Chest CT, axial plane, 120 kVp, kernel D. Slice 229/300 from the bottom of the scan; thickness 1.00 mm; image width 335 mm.
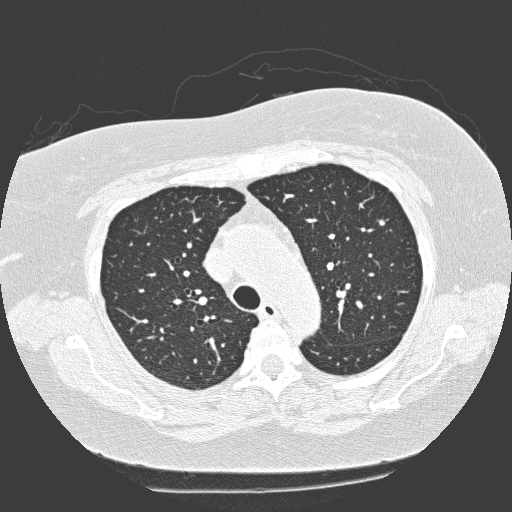
Pulmonary nodule at left=378, top=220, right=386, bottom=227 (box = the union of the readers' outlines on this slice), outlined by all four readers; the four outlines give a longest diameter on this slice between 3.3 and 5.6 mm. The readers' ratings, as ranges where they differ, for the whole nodule: texture 5/5 (solid) from all four readers; margin from 4/5 to 5/5 (circumscribed) across the four readers; sphericity from 4/5 to 5/5 (round) across the four readers; calcification: absent (three), solid calcification (one); internal structure soft tissue from all four readers; subtlety 2–5/5 (the readers disagree); malignancy likelihood rated between 1 and 3 out of 5 by the four readers. Scale key (1–5): texture non-solid→solid, margin indistinct→circumscribed, sphericity linear→round, subtlety extremely subtle→obvious, malignancy likelihood highly unlikely→highly suspicious of cancer. Box edges are in pixels from the top-left corner of the image.